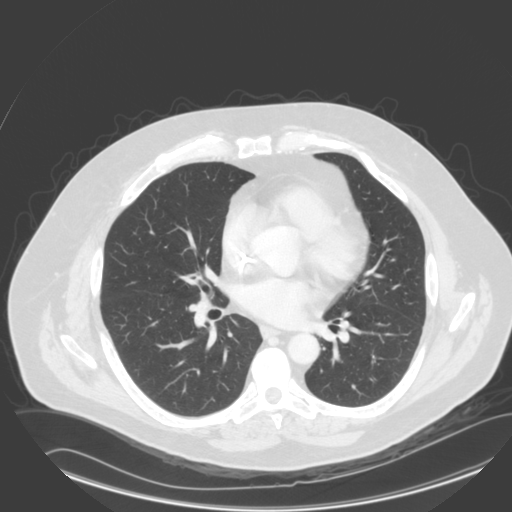
Slice 160/305 of a chest CT, counting up from the lowest; image width 427 mm, slice thickness 2.00 mm. Pulmonary nodule, outlined by all four readers, three of them on this slice. Box on this slice left=370, top=354, right=376, bottom=365, the union of the readers' outlines on this slice; the three outlines give a longest diameter on this slice between 3.7 and 9.5 mm. Ratings across the readers, for the whole nodule: texture 5/5 (solid) from all four readers; margin from 2/5 to 5/5 (circumscribed) across the four readers; sphericity from 1/5 (linear) to 4/5 across the four readers; calcification: solid calcification (three), absent (one); internal structure soft tissue from all four readers; subtlety rated between 4 and 5 out of 5 by the four readers; malignancy likelihood 1–4/5 (the readers disagree). Scale key (1–5): texture non-solid→solid, margin indistinct→circumscribed, sphericity linear→round, subtlety extremely subtle→obvious, malignancy likelihood highly unlikely→highly suspicious of cancer. Box edges are in pixels from the top-left corner of the image.
Acquired at 140 kVp and reconstructed with the B kernel.